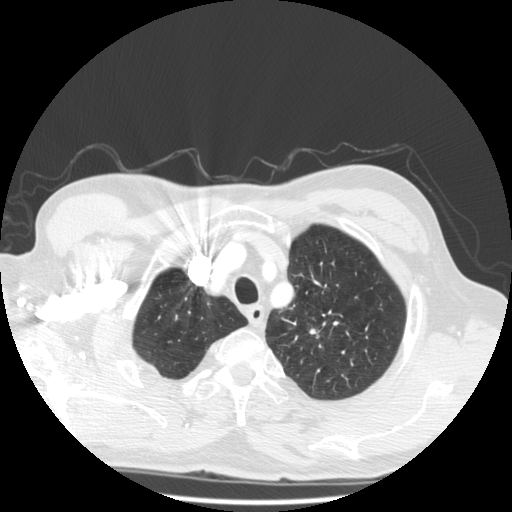
Chest CT, axial plane, 140 kVp, kernel STANDARD. Slice 436/501 from the bottom of the scan; thickness 1.25 mm; image width 360 mm.
Pulmonary nodule, outlined by three of the four readers, one of them on this slice. Box on this slice left=309, top=328, right=320, bottom=339, the one reader's outline on this slice; longest diameter on this slice 8.8 mm. Ratings across the readers, for the whole nodule: texture from 4/5 to 5/5 (solid) across the three readers; margin from 1/5 (indistinct) to 5/5 (circumscribed) across the three readers; sphericity from 2/5 to 5/5 (round) across the three readers; calcification absent from all three readers; internal structure soft tissue, all three readers agreeing; subtlety 5/5, all three readers agreeing; malignancy likelihood rated between 4 and 5 out of 5 by the three readers. Scale key (1–5): texture non-solid→solid, margin indistinct→circumscribed, sphericity linear→round, subtlety extremely subtle→obvious, malignancy likelihood highly unlikely→highly suspicious of cancer. Box edges are in pixels from the top-left corner of the image.